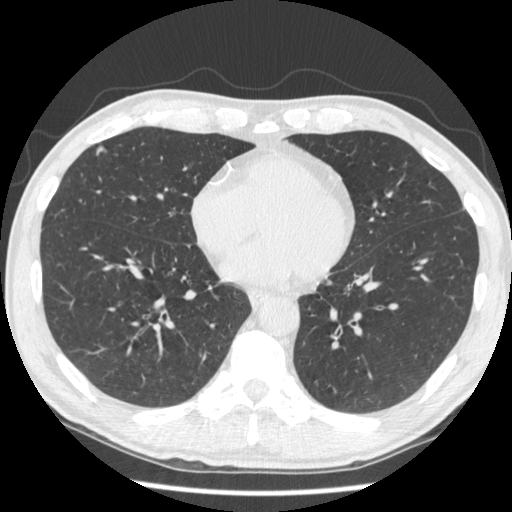
Axial chest CT slice 173 of 506 (counted from the lowest slice); tube voltage 120 kVp, convolution kernel STANDARD; slices 1.25 mm thick, image width 340 mm.
Pulmonary nodule, outlined by one of the four readers. Box on this slice left=95, top=145, right=106, bottom=158, that reader's outline on this slice; longest diameter on this slice 9.4 mm. That reader's ratings, for the whole nodule: texture 4/5; margin 4/5; sphericity 2/5; calcification absent; internal structure soft tissue; subtlety 4/5; malignancy likelihood 2/5. Scale key (1–5): texture non-solid→solid, margin indistinct→circumscribed, sphericity linear→round, subtlety extremely subtle→obvious, malignancy likelihood highly unlikely→highly suspicious of cancer. Box edges are in pixels from the top-left corner of the image.